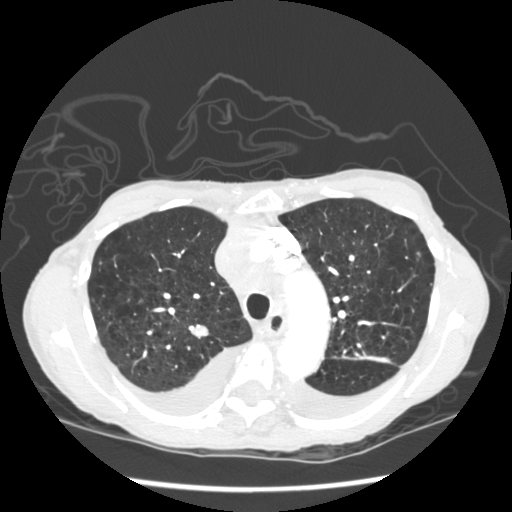
Axial chest CT slice 169 of 233 (counted from the lowest slice); 1.25 mm thick, image width 340 mm. Pulmonary nodule outlined by all four readers; box left=189, top=324, right=209, bottom=339 (the union of the readers' outlines on this slice); median longest diameter on this slice 12.4 mm (readers' outlines 10.8–14.3 mm). Median ratings and the readers' spread, for the whole nodule: texture 5/5 (solid), all four readers agreeing; margin 5/5 (circumscribed) at the median of four readers, spread 4/5 to 5/5 (circumscribed); median sphericity 3.5/5 (readers ranged 3/5 (ovoid) to 4/5); calcification absent, all four readers agreeing; internal structure soft tissue from all four readers; subtlety 5/5 at the median of four readers, spread 4–5; malignancy likelihood 3/5 at the median of four readers, spread 2–4. Scale key (1–5): texture non-solid→solid, margin indistinct→circumscribed, sphericity linear→round, subtlety extremely subtle→obvious, malignancy likelihood highly unlikely→highly suspicious of cancer. Box edges are in pixels from the top-left corner of the image.
Scan settings: 120 kVp, STANDARD reconstruction kernel.